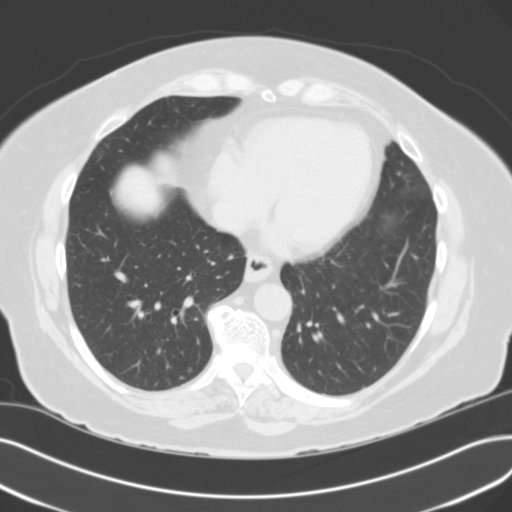
Slice 48/112 of a chest CT, counting up from the lowest; image width 364 mm, slice thickness 3.00 mm. Pulmonary nodule outlined by one of the four readers; box left=166, top=378, right=170, bottom=381 (that reader's outline on this slice); longest diameter on this slice 3.2 mm. Ratings by that reader, for the whole nodule: texture 5/5 (solid); margin 5/5 (circumscribed); sphericity 5/5 (round); calcification absent; internal structure soft tissue; subtlety 5/5; malignancy likelihood 3/5. Scale key (1–5): texture non-solid→solid, margin indistinct→circumscribed, sphericity linear→round, subtlety extremely subtle→obvious, malignancy likelihood highly unlikely→highly suspicious of cancer. Box edges are in pixels from the top-left corner of the image.
Scan settings: 120 kVp, B31f reconstruction kernel.